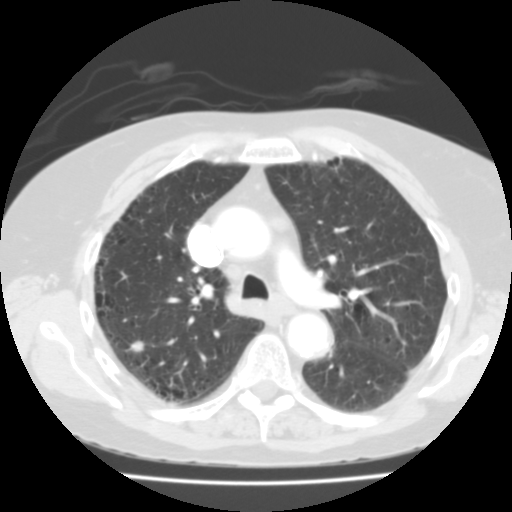
Axial slice 91 of 136 of a chest CT (slice 1 is the lowest), reconstructed with the FC03 kernel at 135 kVp; 2.00 mm slice thickness and 330 mm image width.
Pulmonary nodule outlined by all four readers; box left=129, top=340, right=145, bottom=353 (the union of the readers' outlines on this slice); median longest diameter on this slice 9.5 mm (readers' outlines 7.9–10.4 mm). Ratings, median across the readers with their spread, for the whole nodule: median texture 4.5/5 (readers ranged 4/5 to 5/5 (solid)); margin 3.5/5 at the median of four readers, spread 3/5 to 5/5 (circumscribed); sphericity 4/5 at the median of four readers, spread 3/5 (ovoid) to 5/5 (round); calcification absent, all four readers agreeing; internal structure soft tissue from all four readers; subtlety 3.5/5 at the median of four readers, spread 3–5; malignancy likelihood 3/5 at the median of four readers, spread 2–4. Scale key (1–5): texture non-solid→solid, margin indistinct→circumscribed, sphericity linear→round, subtlety extremely subtle→obvious, malignancy likelihood highly unlikely→highly suspicious of cancer. Box edges are in pixels from the top-left corner of the image.